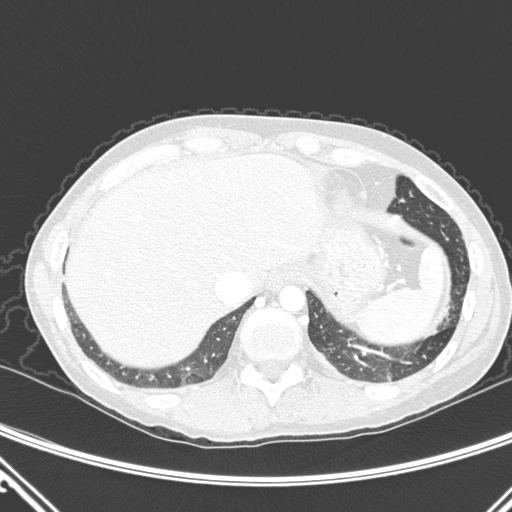
One axial slice (58 of 290, counting up from the lowest) of a chest CT acquired at 120 kVp with the D kernel; the image is 339 mm wide and the slice is 1.00 mm thick.
Pulmonary nodule, outlined by two of the four readers, one of them on this slice. Box on this slice left=431, top=329, right=437, bottom=335, the one reader's outline on this slice; longest diameter on this slice 5.2 mm. The readers' ratings, as ranges where they differ, for the whole nodule: texture 5/5 (solid) from both readers; margin from 1/5 (indistinct) to 2/5 across the two readers; sphericity from 3/5 (ovoid) to 4/5 across the two readers; calcification absent, both readers agreeing; internal structure soft tissue, both readers agreeing; subtlety 4/5 from both readers; malignancy likelihood from 3/5 to 4/5 across the two readers. Scale key (1–5): texture non-solid→solid, margin indistinct→circumscribed, sphericity linear→round, subtlety extremely subtle→obvious, malignancy likelihood highly unlikely→highly suspicious of cancer. Box edges are in pixels from the top-left corner of the image.